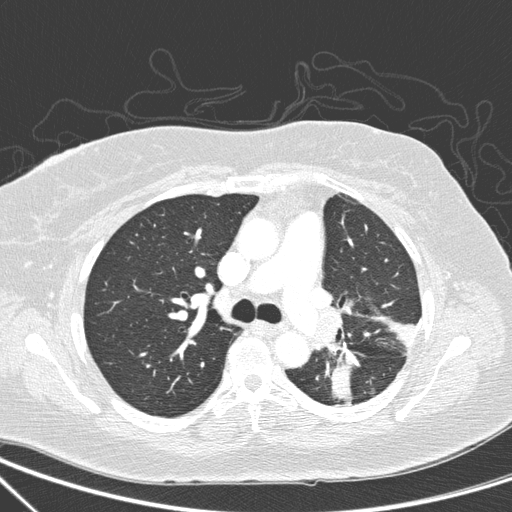
Chest CT, axial plane, 120 kVp, kernel D. Slice 180/266 from the bottom of the scan; thickness 1.00 mm; image width 342 mm.
Pulmonary nodule, outlined by one of the four readers. Box on this slice left=345, top=352, right=353, bottom=363, that reader's outline on this slice; longest diameter on this slice 8.7 mm. Ratings by that reader, for the whole nodule: texture 5/5 (solid); margin 3/5; sphericity 2/5; calcification absent; internal structure soft tissue; subtlety 3/5; malignancy likelihood 4/5. Scale key (1–5): texture non-solid→solid, margin indistinct→circumscribed, sphericity linear→round, subtlety extremely subtle→obvious, malignancy likelihood highly unlikely→highly suspicious of cancer. Box edges are in pixels from the top-left corner of the image.